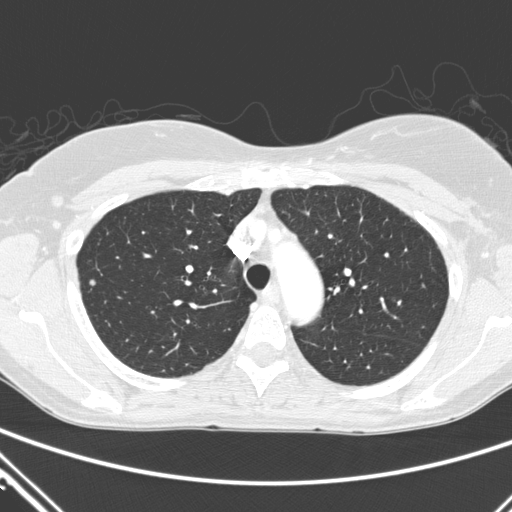
One axial slice (343 of 411, counting up from the lowest) of a chest CT acquired at 120 kVp with the D kernel; the image is 335 mm wide and the slice is 2.00 mm thick.
Pulmonary nodule outlined by two of the four readers; box left=88, top=279, right=95, bottom=288 (the union of the readers' outlines on this slice); median longest diameter on this slice 5.2 mm (readers' outlines 4.2–6.2 mm). Median ratings and the readers' spread, for the whole nodule: texture 5/5 (solid) from both readers; median margin 4.5/5 (readers ranged 4/5 to 5/5 (circumscribed)); median sphericity 4.5/5 (readers ranged 4/5 to 5/5 (round)); calcification absent from both readers; internal structure soft tissue from both readers; median subtlety 3/5 (readers ranged 2–4); median malignancy likelihood 2/5 (readers ranged 1–3). Scale key (1–5): texture non-solid→solid, margin indistinct→circumscribed, sphericity linear→round, subtlety extremely subtle→obvious, malignancy likelihood highly unlikely→highly suspicious of cancer. Box edges are in pixels from the top-left corner of the image.